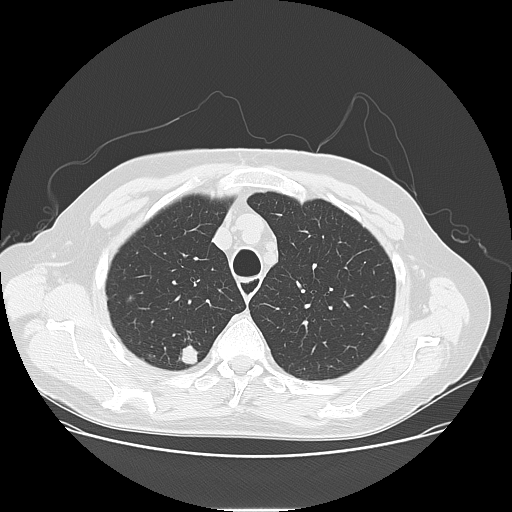
Axial chest CT slice 110 of 141 (counted from the lowest slice); 2.50 mm thick, image width 390 mm. Two pulmonary nodules are outlined on this slice; from the image's left to its right: (1) Pulmonary nodule at left=150, top=356, right=155, bottom=361 (box = the one reader's outline on this slice), outlined by all four readers, one of them on this slice; longest diameter on this slice 4.9 mm. Median ratings and the readers' spread, for the whole nodule: texture 5/5 (solid) from all four readers; margin 4.5/5 at the median of four readers, spread 4/5 to 5/5 (circumscribed); sphericity 3/5 (ovoid) at the median of four readers, spread 3/5 (ovoid) to 5/5 (round); calcification absent, all four readers agreeing; internal structure soft tissue, all four readers agreeing; median subtlety 3.5/5 (readers ranged 2–5); malignancy likelihood 3/5, all four readers agreeing. (2) Pulmonary nodule at left=181, top=344, right=198, bottom=364 (box = the union of the readers' outlines on this slice), outlined by all four readers; the four outlines give a longest diameter on this slice between 14.8 and 16.1 mm. Ratings across the readers, for the whole nodule: texture from 3/5 (part-solid) to 5/5 (solid) across the four readers; margin from 2/5 to 5/5 (circumscribed) across the four readers; sphericity from 3/5 (ovoid) to 5/5 (round) across the four readers; calcification absent, all four readers agreeing; internal structure soft tissue from all four readers; subtlety rated between 4 and 5 out of 5 by the four readers; malignancy likelihood from 3/5 to 5/5 across the four readers. Scale key (1–5): texture non-solid→solid, margin indistinct→circumscribed, sphericity linear→round, subtlety extremely subtle→obvious, malignancy likelihood highly unlikely→highly suspicious of cancer. Box edges are in pixels from the top-left corner of the image.
Acquired at 120 kVp and reconstructed with the LUNG kernel.